Chest CT, axial plane, 120 kVp, kernel B30f. Slice 486/538 from the bottom of the scan; thickness 0.75 mm; image width 310 mm.
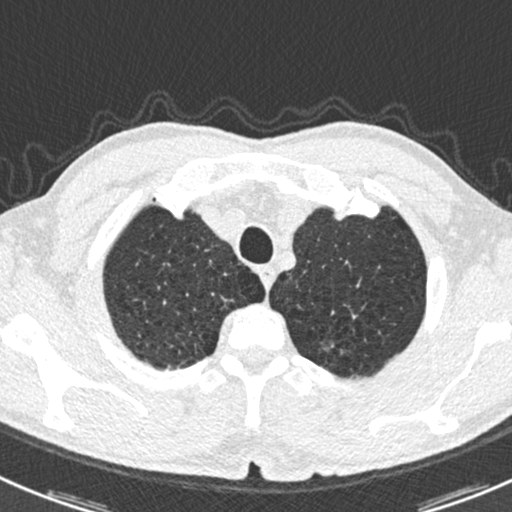
Pulmonary nodule, outlined by one of the four readers. Box on this slice left=321, top=340, right=334, bottom=352, that reader's outline on this slice; longest diameter on this slice 8.9 mm. Ratings by that reader, for the whole nodule: texture 2/5; margin 1/5 (indistinct); sphericity 2/5; calcification absent; internal structure soft tissue; subtlety 2/5; malignancy likelihood 4/5. Scale key (1–5): texture non-solid→solid, margin indistinct→circumscribed, sphericity linear→round, subtlety extremely subtle→obvious, malignancy likelihood highly unlikely→highly suspicious of cancer. Box edges are in pixels from the top-left corner of the image.